One axial slice (151 of 426, counting up from the lowest) of a chest CT acquired at 120 kVp with the STANDARD kernel; the image is 280 mm wide and the slice is 1.25 mm thick.
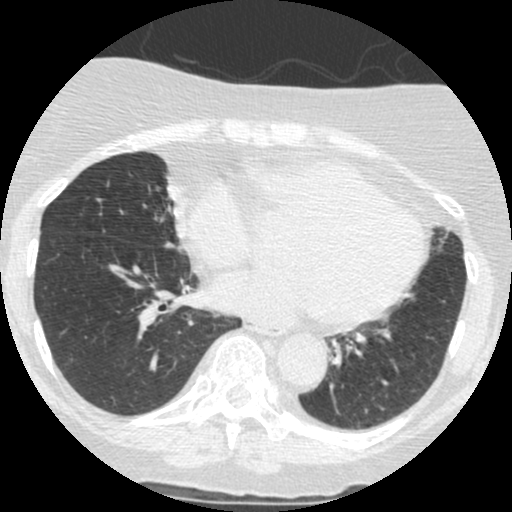
Pulmonary nodule at left=165, top=242, right=174, bottom=248 (box = that reader's outline on this slice), outlined by one of the four readers; longest diameter on this slice 5.0 mm. That reader's ratings, for the whole nodule: texture 5/5 (solid); margin 4/5; sphericity 4/5; calcification non-central calcification; internal structure soft tissue; subtlety 4/5; malignancy likelihood 2/5. Scale key (1–5): texture non-solid→solid, margin indistinct→circumscribed, sphericity linear→round, subtlety extremely subtle→obvious, malignancy likelihood highly unlikely→highly suspicious of cancer. Box edges are in pixels from the top-left corner of the image.